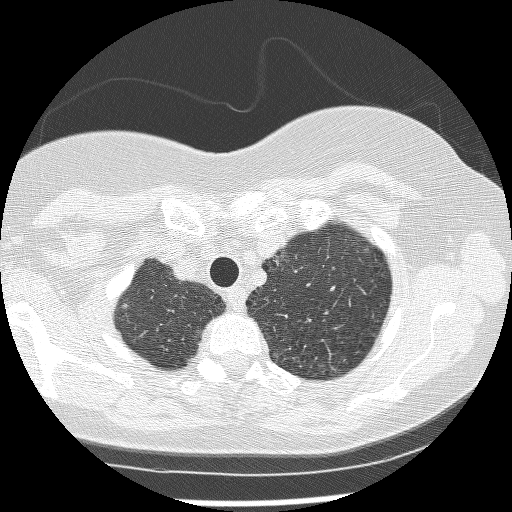
One axial slice (241 of 270, counting up from the lowest) of a chest CT acquired at 120 kVp with the BONE kernel; the image is 309 mm wide and the slice is 1.25 mm thick.
Pulmonary nodule at left=122, top=303, right=128, bottom=309 (box = that reader's outline on this slice), outlined by one of the four readers; longest diameter on this slice 4.0 mm. That reader's ratings, for the whole nodule: texture 5/5 (solid); margin 4/5; sphericity 5/5 (round); calcification absent; internal structure soft tissue; subtlety 2/5; malignancy likelihood 2/5. Scale key (1–5): texture non-solid→solid, margin indistinct→circumscribed, sphericity linear→round, subtlety extremely subtle→obvious, malignancy likelihood highly unlikely→highly suspicious of cancer. Box edges are in pixels from the top-left corner of the image.